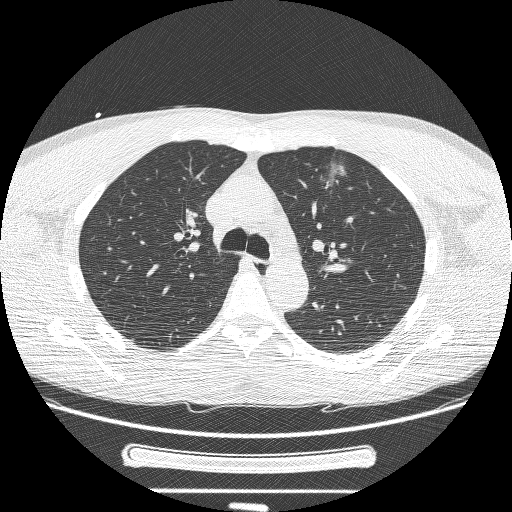
This is axial slice 167 of 244 (slice 1 is the lowest) of a chest CT; the image is 373 mm wide and the slice is 1.25 mm thick. Pulmonary nodule, outlined by three of the four readers, two of them on this slice. Box on this slice left=321, top=159, right=349, bottom=191, the union of the readers' outlines on this slice; median longest diameter on this slice 21.5 mm (readers' outlines 17.8–25.3 mm). Median ratings and the readers' spread, for the whole nodule: texture 5/5 (solid) at the median of three readers, spread 3/5 (part-solid) to 5/5 (solid); median margin 2/5 (readers ranged 1/5 (indistinct) to 3/5); sphericity 3/5 (ovoid) at the median of three readers, spread 2/5 to 4/5; calcification absent, all three readers agreeing; internal structure soft tissue from all three readers; subtlety 5/5 from all three readers; malignancy likelihood 5/5 at the median of three readers, spread 3–5. Scale key (1–5): texture non-solid→solid, margin indistinct→circumscribed, sphericity linear→round, subtlety extremely subtle→obvious, malignancy likelihood highly unlikely→highly suspicious of cancer. Box edges are in pixels from the top-left corner of the image.
Acquired at 120 kVp and reconstructed with the BONE kernel.